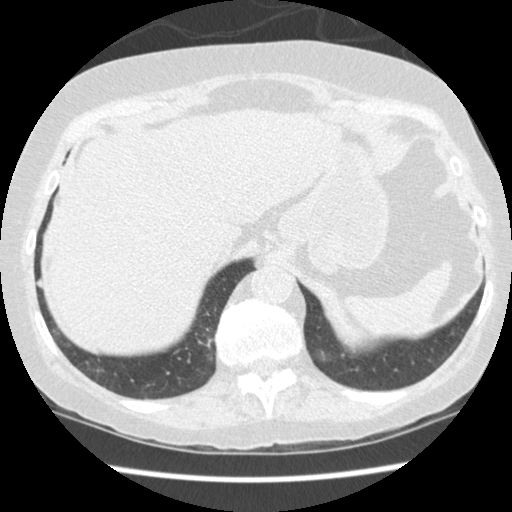
Axial chest CT slice 57 of 458 (counted from the lowest slice); tube voltage 120 kVp, convolution kernel STANDARD; slices 1.25 mm thick, image width 320 mm.
Pulmonary nodule at left=37, top=279, right=41, bottom=287 (box = that reader's outline on this slice), outlined by one of the four readers; longest diameter on this slice 5.2 mm. Ratings by that reader, for the whole nodule: texture 5/5 (solid); margin 4/5; sphericity 3/5 (ovoid); calcification absent; internal structure soft tissue; subtlety 3/5; malignancy likelihood 1/5. Scale key (1–5): texture non-solid→solid, margin indistinct→circumscribed, sphericity linear→round, subtlety extremely subtle→obvious, malignancy likelihood highly unlikely→highly suspicious of cancer. Box edges are in pixels from the top-left corner of the image.